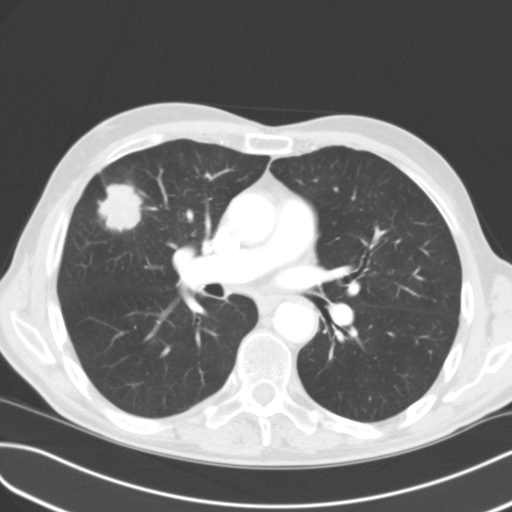
Axial chest CT slice 63 of 114 (counted from the lowest slice); 3.00 mm thick, image width 353 mm. Pulmonary nodule outlined by all four readers; box left=97, top=183, right=143, bottom=234 (the union of the readers' outlines on this slice); longest diameter on this slice 34.3–37.1 mm across the four outlines. The readers' ratings, as ranges where they differ, for the whole nodule: texture from 4/5 to 5/5 (solid) across the four readers; margin from 3/5 to 5/5 (circumscribed) across the four readers; sphericity from 3/5 (ovoid) to 4/5 across the four readers; calcification absent, all four readers agreeing; internal structure soft tissue, all four readers agreeing; subtlety 5/5 from all four readers; malignancy likelihood 3–5/5 (the readers disagree). Scale key (1–5): texture non-solid→solid, margin indistinct→circumscribed, sphericity linear→round, subtlety extremely subtle→obvious, malignancy likelihood highly unlikely→highly suspicious of cancer. Box edges are in pixels from the top-left corner of the image.
Scan settings: 120 kVp, B31f reconstruction kernel.